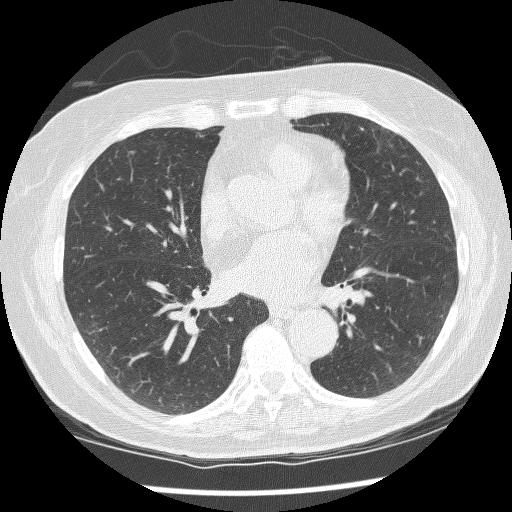
Axial slice 106 of 225 of a chest CT (slice 1 is the lowest), reconstructed with the BONE kernel at 120 kVp; 1.25 mm slice thickness and 326 mm image width.
Pulmonary nodule, outlined by two of the four readers. Box on this slice left=129, top=151, right=135, bottom=154, the union of the readers' outlines on this slice; longest diameter on this slice 3.4–3.7 mm across the two outlines. The readers' ratings, as ranges where they differ, for the whole nodule: texture 5/5 (solid) from both readers; margin from 3/5 to 5/5 (circumscribed) across the two readers; sphericity from 2/5 to 4/5 across the two readers; calcification absent from both readers; internal structure soft tissue from both readers; subtlety 4/5 from both readers; malignancy likelihood 2–3/5 (the readers disagree). Scale key (1–5): texture non-solid→solid, margin indistinct→circumscribed, sphericity linear→round, subtlety extremely subtle→obvious, malignancy likelihood highly unlikely→highly suspicious of cancer. Box edges are in pixels from the top-left corner of the image.